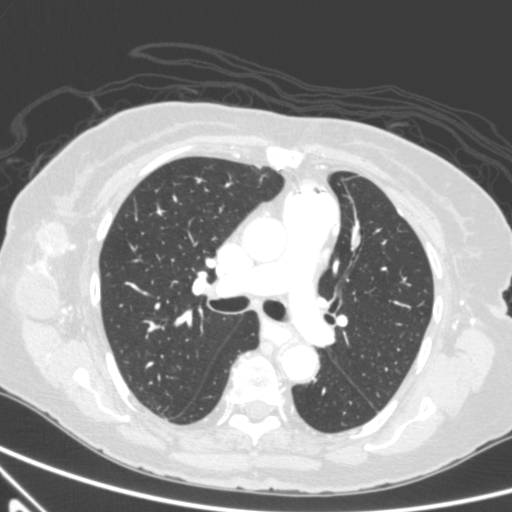
Slice 352/590 of a chest CT, counting up from the lowest; image width 321 mm, slice thickness 0.90 mm. Pulmonary nodule, outlined by all four readers, three of them on this slice. Box on this slice left=354, top=232, right=361, bottom=248, the union of the readers' outlines on this slice; median longest diameter on this slice 8.4 mm (readers' outlines 8.4–10.3 mm). Ratings, median across the readers with their spread, for the whole nodule: texture 5/5 (solid), all four readers agreeing; median margin 4/5 (readers ranged 3/5 to 5/5 (circumscribed)); sphericity 3.5/5 at the median of four readers, spread 3/5 (ovoid) to 4/5; calcification absent from all four readers; internal structure soft tissue from all four readers; subtlety 5/5 at the median of four readers, spread 4–5; median malignancy likelihood 4/5 (readers ranged 3–5). Scale key (1–5): texture non-solid→solid, margin indistinct→circumscribed, sphericity linear→round, subtlety extremely subtle→obvious, malignancy likelihood highly unlikely→highly suspicious of cancer. Box edges are in pixels from the top-left corner of the image.
Acquired at 120 kVp and reconstructed with the B kernel.